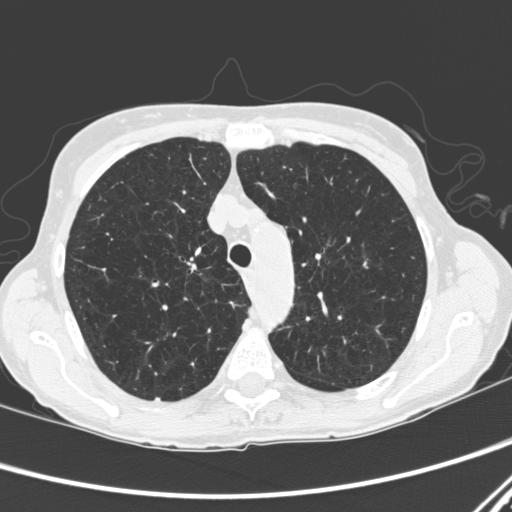
Axial chest CT slice 229 of 300 (counted from the lowest slice); tube voltage 120 kVp, convolution kernel D; slices 1.00 mm thick, image width 311 mm.
Pulmonary nodule outlined by one of the four readers; box left=154, top=397, right=160, bottom=400 (that reader's outline on this slice); longest diameter on this slice 3.8 mm. That reader's ratings, for the whole nodule: texture 5/5 (solid); margin 5/5 (circumscribed); sphericity 4/5; calcification solid calcification; internal structure soft tissue; subtlety 5/5; malignancy likelihood 1/5. Scale key (1–5): texture non-solid→solid, margin indistinct→circumscribed, sphericity linear→round, subtlety extremely subtle→obvious, malignancy likelihood highly unlikely→highly suspicious of cancer. Box edges are in pixels from the top-left corner of the image.